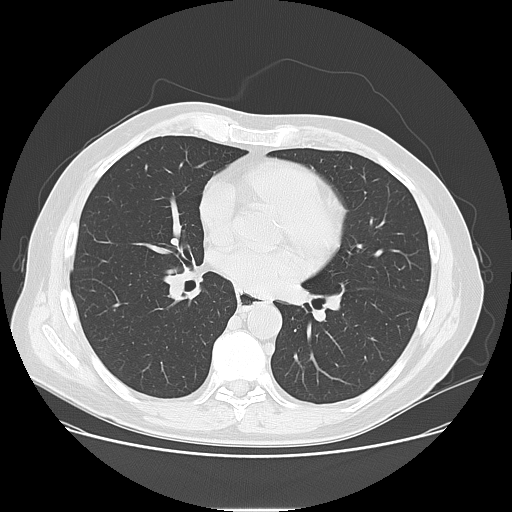
This is axial slice 70 of 141 (slice 1 is the lowest) of a chest CT; the image is 390 mm wide and the slice is 2.50 mm thick. The readers outlined no nodule of 3 mm or more on this slice.
Scan settings: 120 kVp, LUNG reconstruction kernel.